One axial slice (82 of 116, counting up from the lowest) of a chest CT acquired at 135 kVp with the FC01 kernel; the image is 359 mm wide and the slice is 3.00 mm thick.
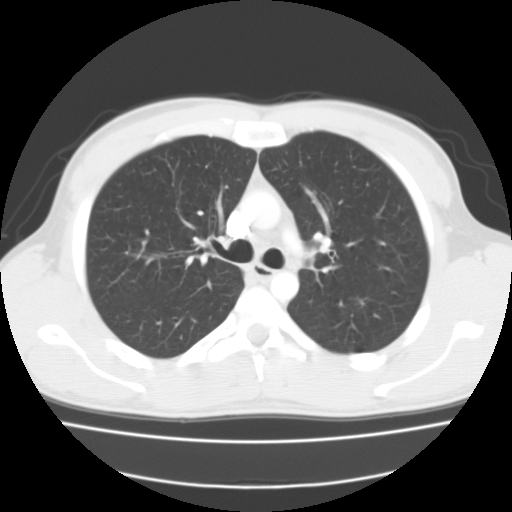
None of the four readers outlined a nodule of 3 mm or more on this slice.